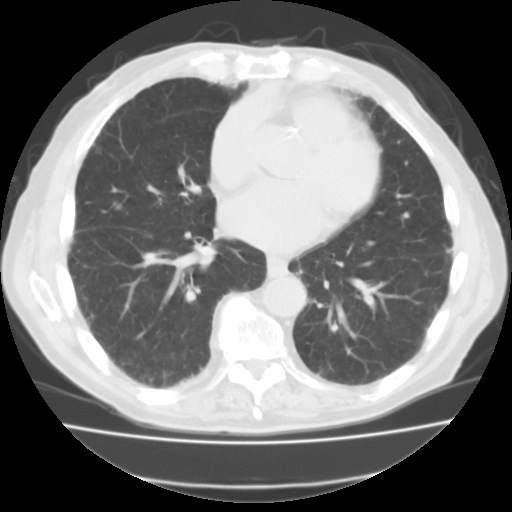
One axial slice (45 of 111, counting up from the lowest) of a chest CT acquired at 135 kVp with the FC01 kernel; the image is 366 mm wide and the slice is 3.00 mm thick.
Pulmonary nodule at left=113, top=201, right=122, bottom=210 (box = the union of the readers' outlines on this slice), outlined by all four readers; median longest diameter on this slice 6.1 mm (readers' outlines 2.6–7.1 mm). Median ratings and the readers' spread, for the whole nodule: texture 5/5 (solid) at the median of four readers, spread 4/5 to 5/5 (solid); median margin 4/5 (readers ranged 3/5 to 5/5 (circumscribed)); sphericity 4.5/5 at the median of four readers, spread 3/5 (ovoid) to 5/5 (round); calcification absent from all four readers; internal structure soft tissue from all four readers; subtlety 4.5/5 at the median of four readers, spread 3–5; malignancy likelihood 3/5 at the median of four readers, spread 2–4. Scale key (1–5): texture non-solid→solid, margin indistinct→circumscribed, sphericity linear→round, subtlety extremely subtle→obvious, malignancy likelihood highly unlikely→highly suspicious of cancer. Box edges are in pixels from the top-left corner of the image.